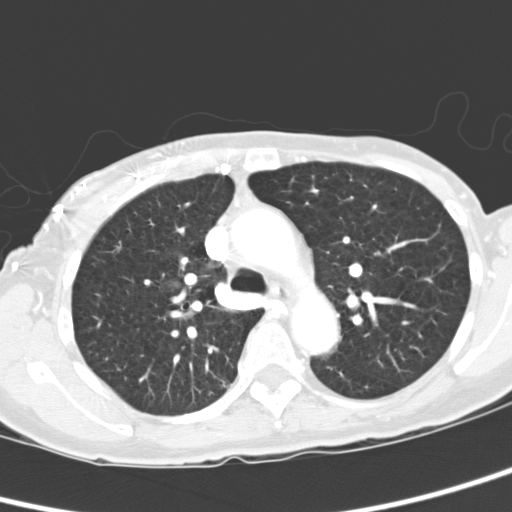
This is axial slice 220 of 321 (slice 1 is the lowest) of a chest CT; the image is 285 mm wide and the slice is 2.00 mm thick. Pulmonary nodule at left=373, top=251, right=381, bottom=256 (box = the union of the readers' outlines on this slice), outlined by all four readers; longest diameter on this slice 1.2–4.1 mm across the four outlines. The readers' ratings, as ranges where they differ, for the whole nodule: texture 5/5 (solid), all four readers agreeing; margin 5/5 (circumscribed) from all four readers; sphericity from 4/5 to 5/5 (round) across the four readers; calcification absent from all four readers; internal structure soft tissue from all four readers; subtlety 5/5 from all four readers; malignancy likelihood 2–5/5 (the readers disagree). Scale key (1–5): texture non-solid→solid, margin indistinct→circumscribed, sphericity linear→round, subtlety extremely subtle→obvious, malignancy likelihood highly unlikely→highly suspicious of cancer. Box edges are in pixels from the top-left corner of the image.
Tube voltage 120 kVp; convolution kernel D.